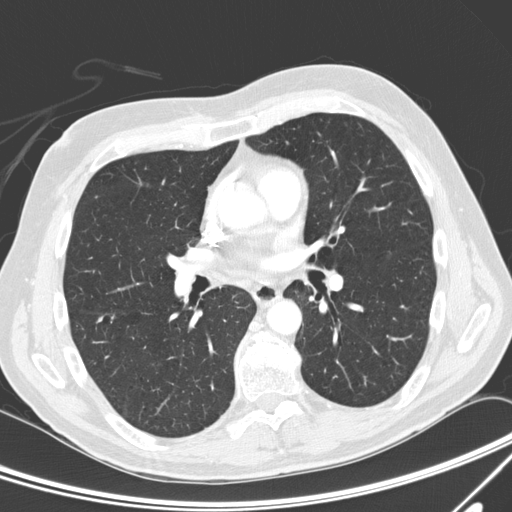
Chest CT, axial plane, 120 kVp, kernel D. Slice 141/300 from the bottom of the scan; thickness 2.00 mm; image width 347 mm.
Pulmonary nodule at left=97, top=315, right=103, bottom=323 (box = that reader's outline on this slice), outlined by one of the four readers; longest diameter on this slice 6.4 mm. That reader's ratings, for the whole nodule: texture 5/5 (solid); margin 5/5 (circumscribed); sphericity 2/5; calcification absent; internal structure soft tissue; subtlety 4/5; malignancy likelihood 2/5. Scale key (1–5): texture non-solid→solid, margin indistinct→circumscribed, sphericity linear→round, subtlety extremely subtle→obvious, malignancy likelihood highly unlikely→highly suspicious of cancer. Box edges are in pixels from the top-left corner of the image.